Axial slice 336 of 376 of a chest CT (slice 1 is the lowest), reconstructed with the B30f kernel at 120 kVp; 0.75 mm slice thickness and 236 mm image width.
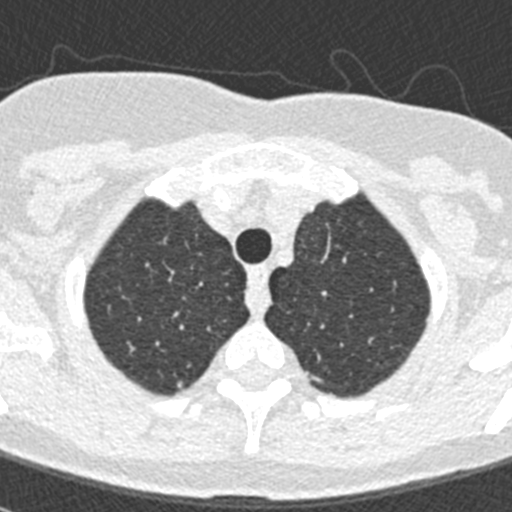
Pulmonary nodule outlined by one of the four readers; box left=177, top=381, right=183, bottom=388 (that reader's outline on this slice); longest diameter on this slice 4.0 mm. That reader's ratings, for the whole nodule: texture 5/5 (solid); margin 4/5; sphericity 4/5; calcification absent; internal structure soft tissue; subtlety 5/5; malignancy likelihood 3/5. Scale key (1–5): texture non-solid→solid, margin indistinct→circumscribed, sphericity linear→round, subtlety extremely subtle→obvious, malignancy likelihood highly unlikely→highly suspicious of cancer. Box edges are in pixels from the top-left corner of the image.